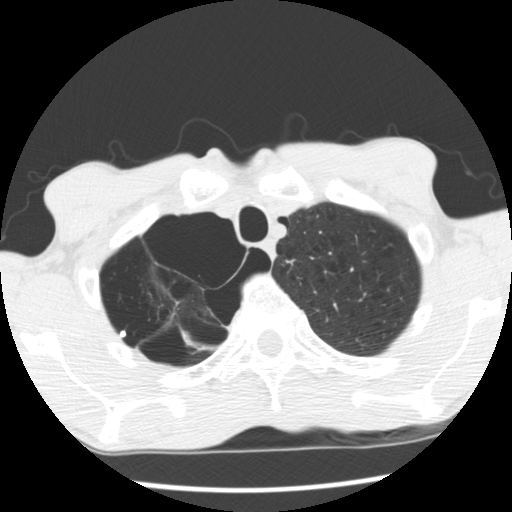
Chest CT, axial plane, 120 kVp, kernel STANDARD. Slice 251/292 from the bottom of the scan; thickness 2.50 mm; image width 330 mm.
Pulmonary nodule outlined by one of the four readers; box left=120, top=331, right=126, bottom=337 (that reader's outline on this slice); longest diameter on this slice 5.0 mm. That reader's ratings, for the whole nodule: texture 5/5 (solid); margin 5/5 (circumscribed); sphericity 5/5 (round); calcification solid calcification; internal structure soft tissue; subtlety 4/5; malignancy likelihood 1/5. Scale key (1–5): texture non-solid→solid, margin indistinct→circumscribed, sphericity linear→round, subtlety extremely subtle→obvious, malignancy likelihood highly unlikely→highly suspicious of cancer. Box edges are in pixels from the top-left corner of the image.